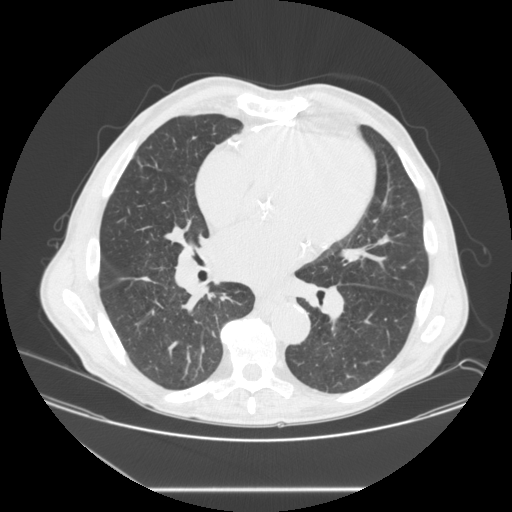
Axial slice 117 of 245 of a chest CT (slice 1 is the lowest), reconstructed with the STANDARD kernel at 120 kVp; 1.25 mm slice thickness and 427 mm image width.
Pulmonary nodule at left=141, top=278, right=149, bottom=280 (box = the one reader's outline on this slice), outlined by three of the four readers, one of them on this slice; longest diameter on this slice 6.9 mm. Median ratings and the readers' spread, for the whole nodule: texture 5/5 (solid), all three readers agreeing; median margin 5/5 (circumscribed) (readers ranged 4/5 to 5/5 (circumscribed)); sphericity 3/5 (ovoid) from all three readers; calcification absent from all three readers; internal structure soft tissue from all three readers; median subtlety 4/5 (readers ranged 4–5); median malignancy likelihood 3/5 (readers ranged 2–3). Scale key (1–5): texture non-solid→solid, margin indistinct→circumscribed, sphericity linear→round, subtlety extremely subtle→obvious, malignancy likelihood highly unlikely→highly suspicious of cancer. Box edges are in pixels from the top-left corner of the image.